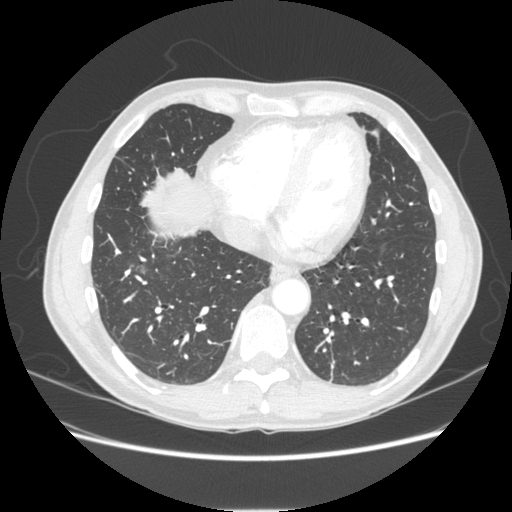
Axial chest CT slice 81 of 253 (counted from the lowest slice); tube voltage 120 kVp, convolution kernel STANDARD; slices 1.25 mm thick, image width 380 mm.
Pulmonary nodule, outlined by three of the four readers, one of them on this slice. Box on this slice left=173, top=167, right=182, bottom=172, the one reader's outline on this slice; longest diameter on this slice 7.3 mm. The readers' ratings, as ranges where they differ, for the whole nodule: texture 5/5 (solid) from all three readers; margin 5/5 (circumscribed), all three readers agreeing; sphericity from 4/5 to 5/5 (round) across the three readers; calcification absent from all three readers; internal structure soft tissue from all three readers; subtlety 2–3/5 (the readers disagree); malignancy likelihood 2–4/5 (the readers disagree). Scale key (1–5): texture non-solid→solid, margin indistinct→circumscribed, sphericity linear→round, subtlety extremely subtle→obvious, malignancy likelihood highly unlikely→highly suspicious of cancer. Box edges are in pixels from the top-left corner of the image.